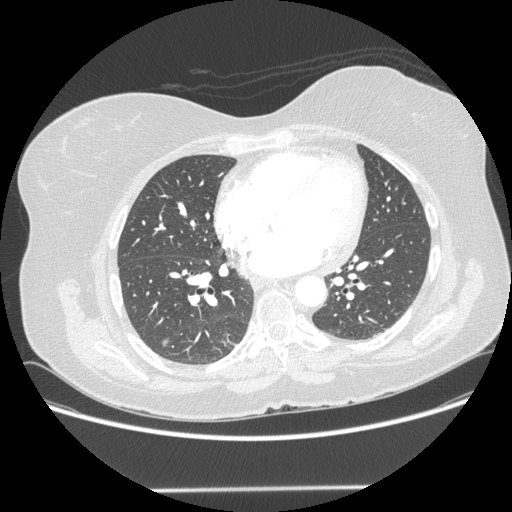
Chest CT, axial plane, 120 kVp, kernel STANDARD. Slice 89/214 from the bottom of the scan; thickness 1.25 mm; image width 400 mm.
Pulmonary nodule outlined by all four readers; box left=160, top=337, right=169, bottom=347 (the union of the readers' outlines on this slice); longest diameter on this slice 7.6 mm on average over the four outlines (6.7–8.3 mm). The readers' prevailing ratings and who disagreed, for the whole nodule: texture 5/5 (solid), all four readers agreeing; most readers (three of four) put margin at 5/5 (circumscribed), others 4/5 (one); sphericity 3/5 (ovoid) by two of four readers; the rest gave 4/5 (one), 5/5 (round) (one); calcification absent from all four readers; internal structure soft tissue from all four readers; subtlety 4/5 by two of four readers; the rest gave 3/5 (one), 5/5 (one); malignancy likelihood 3/5 by two of four readers; the rest gave 2/5 (one), 4/5 (one). Scale key (1–5): texture non-solid→solid, margin indistinct→circumscribed, sphericity linear→round, subtlety extremely subtle→obvious, malignancy likelihood highly unlikely→highly suspicious of cancer. Box edges are in pixels from the top-left corner of the image.